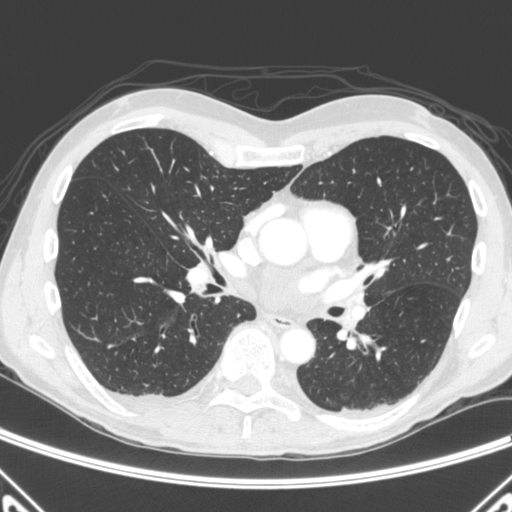
One axial slice (222 of 445, counting up from the lowest) of a chest CT acquired at 120 kVp with the C kernel; the image is 346 mm wide and the slice is 1.50 mm thick.
No nodule 3 mm or larger was outlined here by any reader.